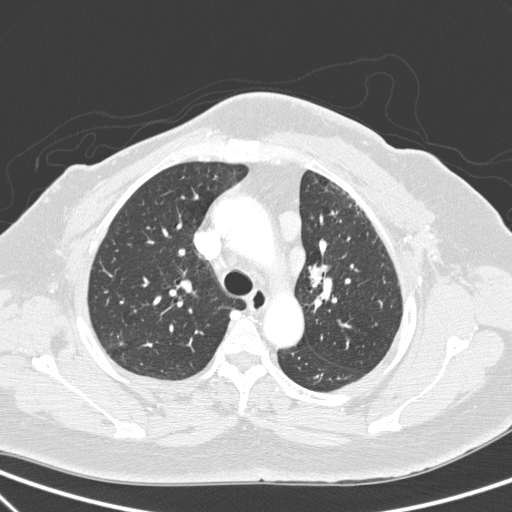
Axial slice 208 of 272 of a chest CT (slice 1 is the lowest), reconstructed with the D kernel at 140 kVp; 1.00 mm slice thickness and 346 mm image width.
Pulmonary nodule at left=119, top=341, right=124, bottom=346 (box = the union of the readers' outlines on this slice), outlined by all four readers; longest diameter on this slice 1.8 mm on average over the four outlines (1.0–4.3 mm). The readers' prevailing ratings and who disagreed, for the whole nodule: texture 5/5 (solid) by three of four readers; the rest gave 4/5 (one); margin 4/5 by three of four readers; the rest gave 3/5 (one); most readers (three of four) put sphericity at 4/5, others 3/5 (ovoid) (one); calcification absent, all four readers agreeing; internal structure soft tissue from all four readers; most readers (three of four) put subtlety at 5/5, others 2/5 (one); malignancy likelihood split among the readers: 2/5 (one), 3/5 (one), 4/5 (one), 5/5 (one). Scale key (1–5): texture non-solid→solid, margin indistinct→circumscribed, sphericity linear→round, subtlety extremely subtle→obvious, malignancy likelihood highly unlikely→highly suspicious of cancer. Box edges are in pixels from the top-left corner of the image.